Axial chest CT slice 266 of 392 (counted from the lowest slice); tube voltage 120 kVp, convolution kernel C; slices 1.50 mm thick, image width 327 mm.
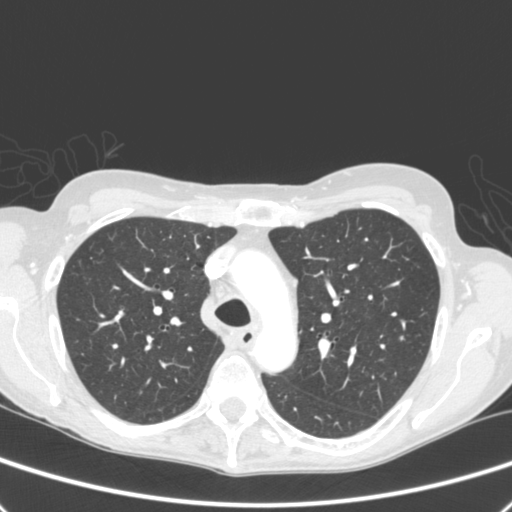
Pulmonary nodule outlined by all four readers; box left=398, top=336, right=404, bottom=342 (the union of the readers' outlines on this slice); longest diameter on this slice 1.8–4.1 mm across the four outlines. Ratings across the readers, for the whole nodule: texture 5/5 (solid) from all four readers; margin from 4/5 to 5/5 (circumscribed) across the four readers; sphericity from 4/5 to 5/5 (round) across the four readers; calcification absent from all four readers; internal structure soft tissue from all four readers; subtlety 2–5/5 (the readers disagree); malignancy likelihood 2–4/5 (the readers disagree). Scale key (1–5): texture non-solid→solid, margin indistinct→circumscribed, sphericity linear→round, subtlety extremely subtle→obvious, malignancy likelihood highly unlikely→highly suspicious of cancer. Box edges are in pixels from the top-left corner of the image.